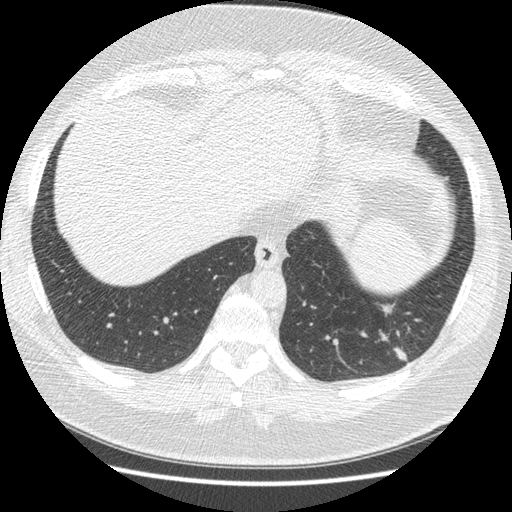
This is axial slice 72 of 421 (slice 1 is the lowest) of a chest CT; the image is 360 mm wide and the slice is 1.25 mm thick. Pulmonary nodule at left=383, top=304, right=408, bottom=361 (box = the union of the readers' outlines on this slice), outlined four times (the source holds four more outlines, not used); median longest diameter on this slice 11.3 mm (readers' outlines 10.5–42.2 mm). Median ratings and the readers' spread, for the whole nodule: texture 5/5 (solid) at the median of four readers, spread 4/5 to 5/5 (solid); margin 4/5 at the median of four readers, spread 3/5 to 4/5; median sphericity 2.5/5 (readers ranged 2/5 to 4/5); calcification absent from all four readers; internal structure soft tissue, all four readers agreeing; subtlety 5/5 at the median of four readers, spread 4–5; malignancy likelihood 3.5/5 at the median of four readers, spread 2–5. Scale key (1–5): texture non-solid→solid, margin indistinct→circumscribed, sphericity linear→round, subtlety extremely subtle→obvious, malignancy likelihood highly unlikely→highly suspicious of cancer. Box edges are in pixels from the top-left corner of the image.
Acquired at 120 kVp and reconstructed with the STANDARD kernel.